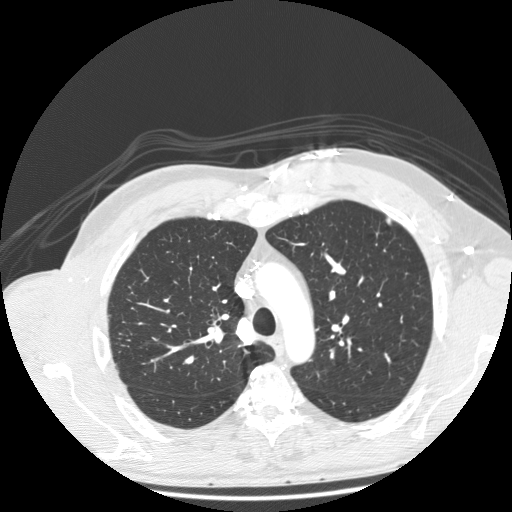
Slice 175/238 of a chest CT, counting up from the lowest; image width 380 mm, slice thickness 1.25 mm. Pulmonary nodule, outlined by one of the four readers. Box on this slice left=385, top=218, right=391, bottom=225, that reader's outline on this slice; longest diameter on this slice 6.0 mm. That reader's ratings, for the whole nodule: texture 5/5 (solid); margin 5/5 (circumscribed); sphericity 2/5; calcification absent; internal structure soft tissue; subtlety 4/5; malignancy likelihood 1/5. Scale key (1–5): texture non-solid→solid, margin indistinct→circumscribed, sphericity linear→round, subtlety extremely subtle→obvious, malignancy likelihood highly unlikely→highly suspicious of cancer. Box edges are in pixels from the top-left corner of the image.
Acquired at 120 kVp and reconstructed with the STANDARD kernel.